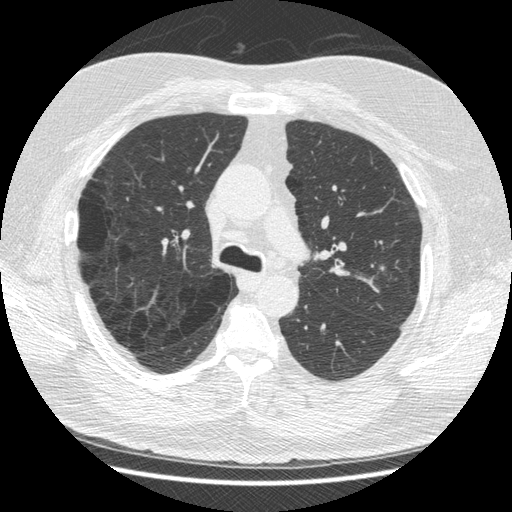
Slice 312/487 of a chest CT, counting up from the lowest; image width 360 mm, slice thickness 1.25 mm. Pulmonary nodule at left=379, top=265, right=386, bottom=272 (box = the union of the readers' outlines on this slice), outlined by two of the four readers; the two outlines give a longest diameter on this slice between 4.7 and 5.4 mm. The readers' ratings, as ranges where they differ, for the whole nodule: texture from 3/5 (part-solid) to 4/5 across the two readers; margin from 2/5 to 4/5 across the two readers; sphericity 3/5 (ovoid), both readers agreeing; calcification absent from both readers; internal structure soft tissue, both readers agreeing; subtlety 2–3/5 (the readers disagree); malignancy likelihood from 3/5 to 4/5 across the two readers. Scale key (1–5): texture non-solid→solid, margin indistinct→circumscribed, sphericity linear→round, subtlety extremely subtle→obvious, malignancy likelihood highly unlikely→highly suspicious of cancer. Box edges are in pixels from the top-left corner of the image.
Acquired at 120 kVp and reconstructed with the STANDARD kernel.